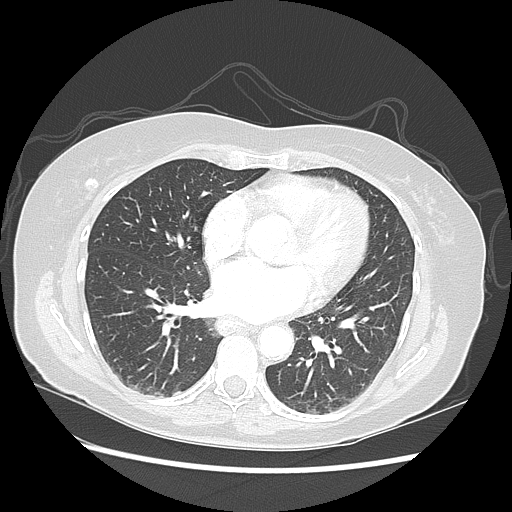
This is axial slice 64 of 125 (slice 1 is the lowest) of a chest CT; the image is 360 mm wide and the slice is 2.50 mm thick. None of the four readers outlined a nodule of 3 mm or more on this slice.
Scan settings: 120 kVp, LUNG reconstruction kernel.